One axial slice (55 of 121, counting up from the lowest) of a chest CT acquired at 130 kVp with the B31s kernel; the image is 314 mm wide and the slice is 3.00 mm thick.
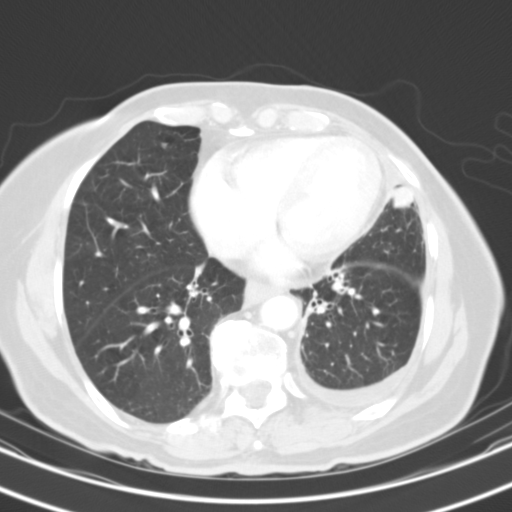
Two pulmonary nodules are outlined on this slice; from the image's left to its right: (1) Pulmonary nodule at left=163, top=143, right=166, bottom=147 (box = that reader's outline on this slice), outlined by one of the four readers; longest diameter on this slice 3.1 mm. That reader's ratings, for the whole nodule: texture 5/5 (solid); margin 5/5 (circumscribed); sphericity 5/5 (round); calcification absent; internal structure soft tissue; subtlety 2/5; malignancy likelihood 2/5. (2) Pulmonary nodule outlined by two of the four readers; box left=390, top=187, right=414, bottom=208 (the union of the readers' outlines on this slice); longest diameter on this slice 16.1 mm on average over the two outlines (15.7–16.5 mm). Ratings, by the readers' most common answer with dissent counted, for the whole nodule: texture 5/5 (solid), both readers agreeing; margin split among the readers: 3/5 (one), 4/5 (one); sphericity split among the readers: 4/5 (one), 5/5 (round) (one); calcification absent, both readers agreeing; internal structure soft tissue, both readers agreeing; subtlety split among the readers: 3/5 (one), 5/5 (one); malignancy likelihood split among the readers: 3/5 (one), 4/5 (one). Scale key (1–5): texture non-solid→solid, margin indistinct→circumscribed, sphericity linear→round, subtlety extremely subtle→obvious, malignancy likelihood highly unlikely→highly suspicious of cancer. Box edges are in pixels from the top-left corner of the image.